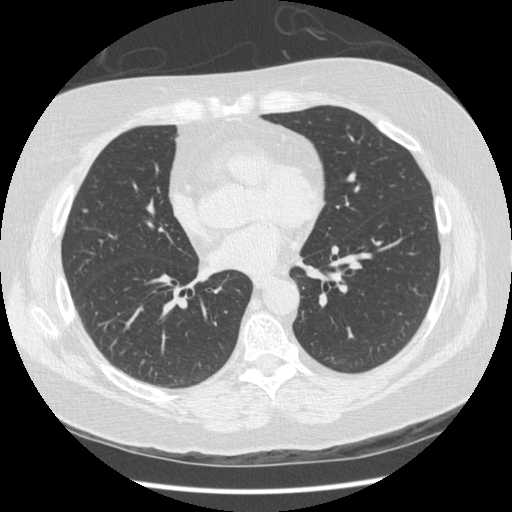
Axial chest CT slice 187 of 436 (counted from the lowest slice); tube voltage 120 kVp, convolution kernel STANDARD; slices 1.25 mm thick, image width 360 mm.
Pulmonary nodule outlined by one of the four readers; box left=83, top=209, right=88, bottom=212 (that reader's outline on this slice); longest diameter on this slice 4.1 mm. Ratings by that reader, for the whole nodule: texture 5/5 (solid); margin 5/5 (circumscribed); sphericity 4/5; calcification absent; internal structure soft tissue; subtlety 5/5; malignancy likelihood 3/5. Scale key (1–5): texture non-solid→solid, margin indistinct→circumscribed, sphericity linear→round, subtlety extremely subtle→obvious, malignancy likelihood highly unlikely→highly suspicious of cancer. Box edges are in pixels from the top-left corner of the image.